Axial slice 177 of 381 of a chest CT (slice 1 is the lowest), reconstructed with the STANDARD kernel at 120 kVp; 1.25 mm slice thickness and 320 mm image width.
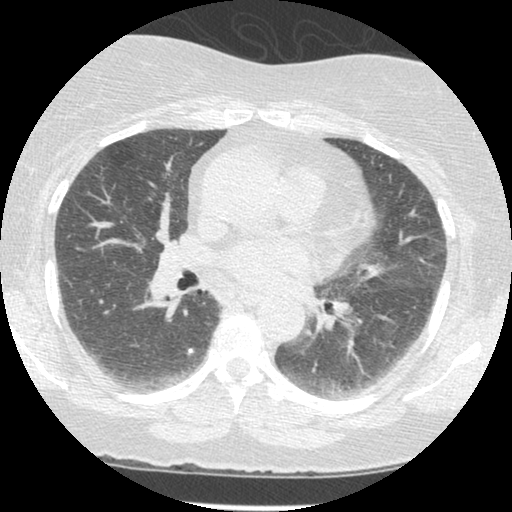
Pulmonary nodule outlined by two of the four readers; box left=188, top=349, right=193, bottom=354 (the union of the readers' outlines on this slice); longest diameter on this slice 3.6 mm on average over the two outlines (3.1–4.0 mm). The readers' prevailing ratings and who disagreed, for the whole nodule: texture 5/5 (solid) from both readers; margin split among the readers: 4/5 (one), 5/5 (circumscribed) (one); sphericity 5/5 (round) from both readers; calcification solid calcification, both readers agreeing; internal structure soft tissue, both readers agreeing; subtlety split among the readers: 2/5 (one), 5/5 (one); malignancy likelihood 1/5 from both readers. Scale key (1–5): texture non-solid→solid, margin indistinct→circumscribed, sphericity linear→round, subtlety extremely subtle→obvious, malignancy likelihood highly unlikely→highly suspicious of cancer. Box edges are in pixels from the top-left corner of the image.